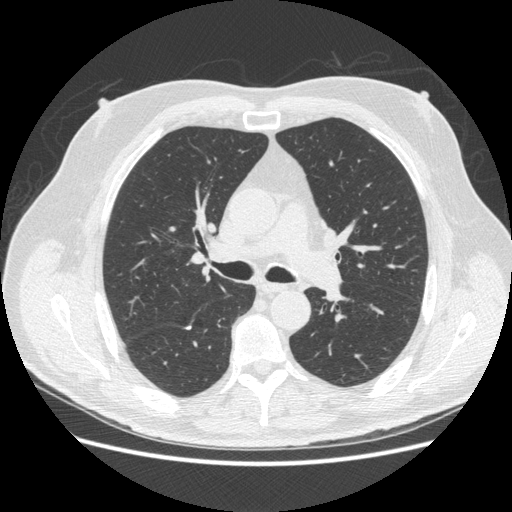
Slice 310/503 of a chest CT, counting up from the lowest; image width 380 mm, slice thickness 1.25 mm. Pulmonary nodule, outlined by all four readers. Box on this slice left=186, top=326, right=192, bottom=330, the union of the readers' outlines on this slice; the four outlines give a longest diameter on this slice between 3.3 and 4.7 mm. The readers' ratings, as ranges where they differ, for the whole nodule: texture 5/5 (solid) from all four readers; margin 5/5 (circumscribed) from all four readers; sphericity from 3/5 (ovoid) to 5/5 (round) across the four readers; calcification solid calcification from all four readers; internal structure soft tissue from all four readers; subtlety from 4/5 to 5/5 across the four readers; malignancy likelihood 1/5 from all four readers. Scale key (1–5): texture non-solid→solid, margin indistinct→circumscribed, sphericity linear→round, subtlety extremely subtle→obvious, malignancy likelihood highly unlikely→highly suspicious of cancer. Box edges are in pixels from the top-left corner of the image.
Scan settings: 120 kVp, STANDARD reconstruction kernel.